Axial chest CT slice 77 of 141 (counted from the lowest slice); tube voltage 120 kVp, convolution kernel STANDARD; slices 2.50 mm thick, image width 360 mm.
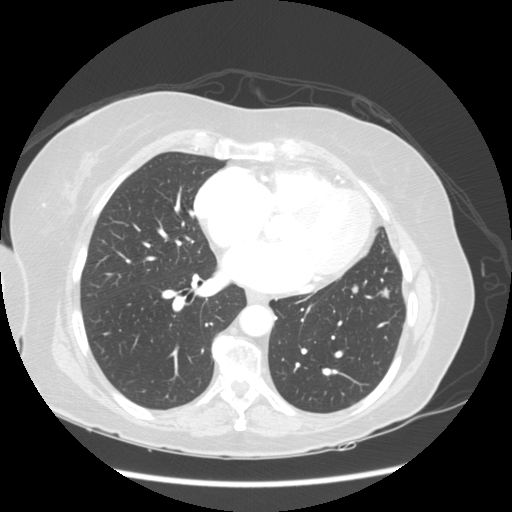
Two pulmonary nodules on this slice, listed from the image's left to its right. (1) Pulmonary nodule, outlined by three of the four readers. Box on this slice left=351, top=283, right=359, bottom=295, the union of the readers' outlines on this slice; longest diameter on this slice 6.5–8.5 mm across the three outlines. The readers' ratings, as ranges where they differ, for the whole nodule: texture from 4/5 to 5/5 (solid) across the three readers; margin from 2/5 to 4/5 across the three readers; sphericity from 3/5 (ovoid) to 4/5 across the three readers; calcification absent, all three readers agreeing; internal structure soft tissue from all three readers; subtlety 2–5/5 (the readers disagree); malignancy likelihood rated between 2 and 4 out of 5 by the three readers. (2) Pulmonary nodule, outlined by all four readers. Box on this slice left=379, top=286, right=391, bottom=299, the union of the readers' outlines on this slice; longest diameter on this slice 8.0–9.6 mm across the four outlines. Ratings across the readers, for the whole nodule: texture from 4/5 to 5/5 (solid) across the four readers; margin from 2/5 to 4/5 across the four readers; sphericity from 3/5 (ovoid) to 4/5 across the four readers; calcification absent from all four readers; internal structure soft tissue, all four readers agreeing; subtlety rated between 4 and 5 out of 5 by the four readers; malignancy likelihood rated between 3 and 4 out of 5 by the four readers. Scale key (1–5): texture non-solid→solid, margin indistinct→circumscribed, sphericity linear→round, subtlety extremely subtle→obvious, malignancy likelihood highly unlikely→highly suspicious of cancer. Box edges are in pixels from the top-left corner of the image.